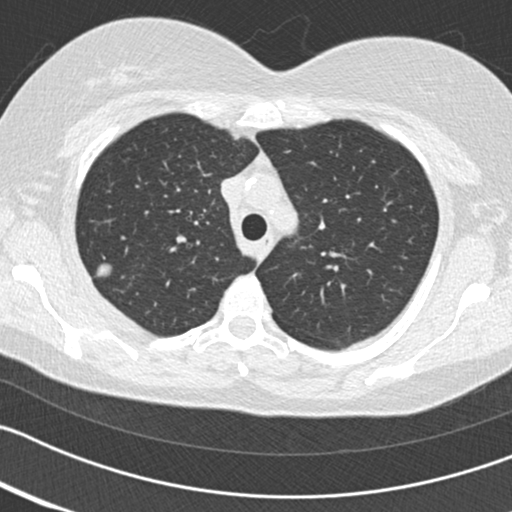
Axial slice 124 of 161 of a chest CT (slice 1 is the lowest), reconstructed with the B30f kernel at 120 kVp; 2.00 mm slice thickness and 300 mm image width.
Pulmonary nodule at left=94, top=263, right=112, bottom=278 (box = the union of the readers' outlines on this slice), outlined by all four readers; the four outlines give a longest diameter on this slice between 8.5 and 12.5 mm. The readers' ratings, as ranges where they differ, for the whole nodule: texture from 4/5 to 5/5 (solid) across the four readers; margin from 4/5 to 5/5 (circumscribed) across the four readers; sphericity 5/5 (round), all four readers agreeing; calcification split among the readers: central calcification (two), absent (two); internal structure soft tissue, all four readers agreeing; subtlety 5/5 from all four readers; malignancy likelihood rated between 1 and 3 out of 5 by the four readers. Scale key (1–5): texture non-solid→solid, margin indistinct→circumscribed, sphericity linear→round, subtlety extremely subtle→obvious, malignancy likelihood highly unlikely→highly suspicious of cancer. Box edges are in pixels from the top-left corner of the image.